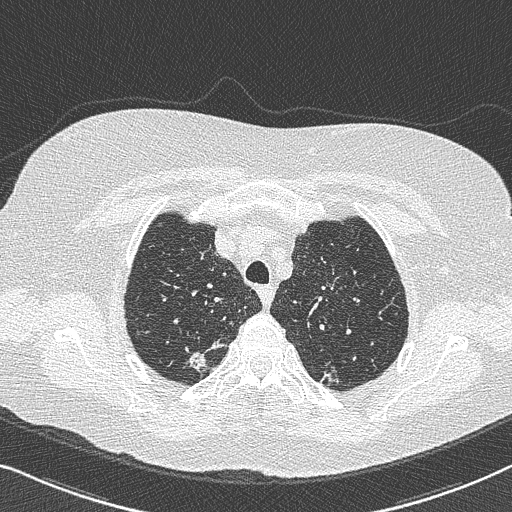
Chest CT, axial plane, 120 kVp, kernel B50f. Slice 595/733 from the bottom of the scan; thickness 0.60 mm; image width 326 mm.
Pulmonary nodule, outlined by all four readers. Box on this slice left=186, top=352, right=207, bottom=374, the union of the readers' outlines on this slice; longest diameter on this slice 11.6–15.0 mm across the four outlines. The readers' ratings, as ranges where they differ, for the whole nodule: texture from 4/5 to 5/5 (solid) across the four readers; margin from 1/5 (indistinct) to 4/5 across the four readers; sphericity from 2/5 to 5/5 (round) across the four readers; calcification absent, all four readers agreeing; internal structure soft tissue, all four readers agreeing; subtlety 4–5/5 (the readers disagree); malignancy likelihood 4–5/5 (the readers disagree). Scale key (1–5): texture non-solid→solid, margin indistinct→circumscribed, sphericity linear→round, subtlety extremely subtle→obvious, malignancy likelihood highly unlikely→highly suspicious of cancer. Box edges are in pixels from the top-left corner of the image.